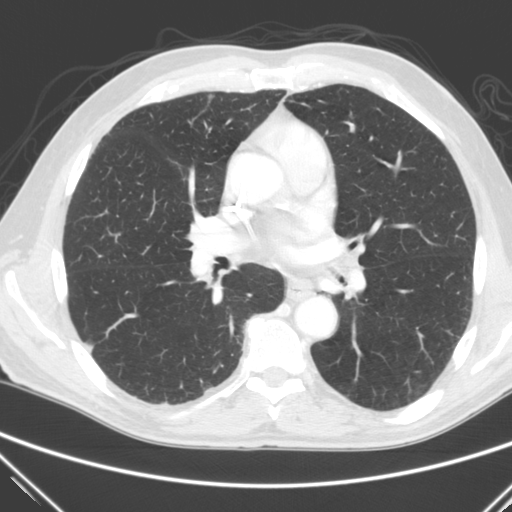
This is axial slice 137 of 290 (slice 1 is the lowest) of a chest CT; the image is 349 mm wide and the slice is 2.00 mm thick. Pulmonary nodule, outlined by two of the four readers. Box on this slice left=85, top=342, right=92, bottom=353, the union of the readers' outlines on this slice; longest diameter on this slice 8.3 mm on average over the two outlines (7.8–8.9 mm). Ratings, by the readers' most common answer with dissent counted, for the whole nodule: texture split among the readers: 4/5 (one), 5/5 (solid) (one); margin 4/5, both readers agreeing; sphericity 4/5 from both readers; calcification absent from both readers; internal structure soft tissue, both readers agreeing; subtlety 4/5, both readers agreeing; malignancy likelihood split among the readers: 1/5 (one), 4/5 (one). Scale key (1–5): texture non-solid→solid, margin indistinct→circumscribed, sphericity linear→round, subtlety extremely subtle→obvious, malignancy likelihood highly unlikely→highly suspicious of cancer. Box edges are in pixels from the top-left corner of the image.
Tube voltage 120 kVp; convolution kernel C.